Chest CT, axial plane, 120 kVp, kernel BONE. Slice 85/209 from the bottom of the scan; thickness 1.25 mm; image width 316 mm.
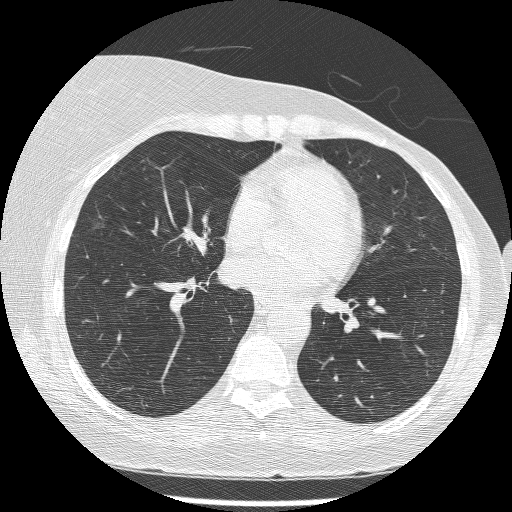
Pulmonary nodule outlined by three of the four readers, one of them on this slice; box left=92, top=219, right=105, bottom=229 (the one reader's outline on this slice); longest diameter on this slice 9.1 mm. Ratings across the readers, for the whole nodule: texture 1/5 (non-solid), all three readers agreeing; margin 1/5 (indistinct), all three readers agreeing; sphericity from 3/5 (ovoid) to 4/5 across the three readers; calcification absent from all three readers; internal structure soft tissue from all three readers; subtlety 1–3/5 (the readers disagree); malignancy likelihood rated between 3 and 5 out of 5 by the three readers. Scale key (1–5): texture non-solid→solid, margin indistinct→circumscribed, sphericity linear→round, subtlety extremely subtle→obvious, malignancy likelihood highly unlikely→highly suspicious of cancer. Box edges are in pixels from the top-left corner of the image.